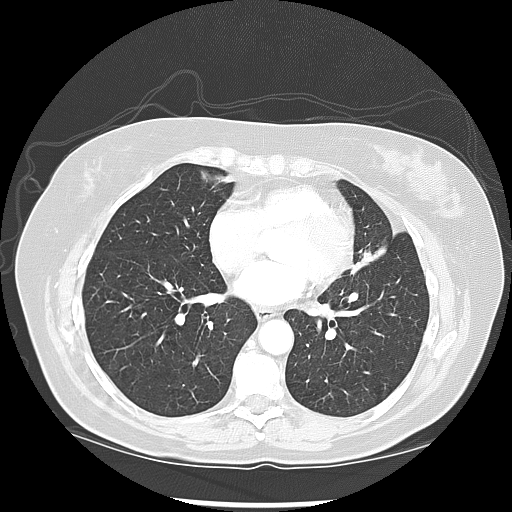
Axial chest CT slice 64 of 133 (counted from the lowest slice); tube voltage 120 kVp, convolution kernel LUNG; slices 2.50 mm thick, image width 360 mm.
Pulmonary nodule at left=350, top=249, right=386, bottom=273 (box = the one reader's outline on this slice), outlined by three of the four readers, one of them on this slice; longest diameter on this slice 30.4 mm. Ratings across the readers, for the whole nodule: texture 5/5 (solid), all three readers agreeing; margin from 3/5 to 4/5 across the three readers; sphericity 3/5 (ovoid), all three readers agreeing; calcification absent from all three readers; internal structure soft tissue from all three readers; subtlety 5/5, all three readers agreeing; malignancy likelihood 5/5, all three readers agreeing. Scale key (1–5): texture non-solid→solid, margin indistinct→circumscribed, sphericity linear→round, subtlety extremely subtle→obvious, malignancy likelihood highly unlikely→highly suspicious of cancer. Box edges are in pixels from the top-left corner of the image.